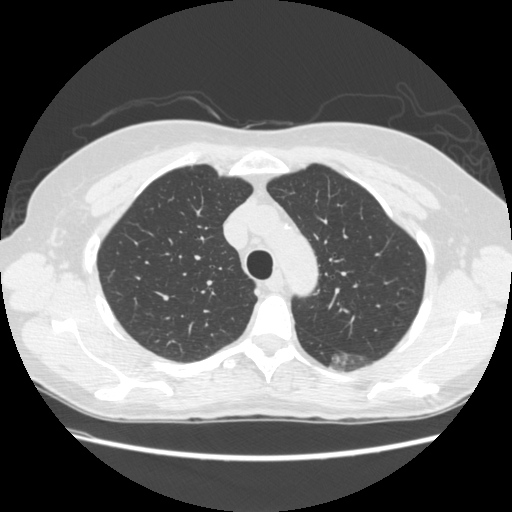
Axial chest CT slice 191 of 261 (counted from the lowest slice); tube voltage 120 kVp, convolution kernel STANDARD; slices 1.25 mm thick, image width 349 mm.
Pulmonary nodule, outlined by two of the four readers. Box on this slice left=328, top=351, right=373, bottom=373, the union of the readers' outlines on this slice; median longest diameter on this slice 30.2 mm (readers' outlines 29.4–30.9 mm). Median ratings and the readers' spread, for the whole nodule: texture 1.5/5 at the median of two readers, spread 1/5 (non-solid) to 2/5; median margin 1.5/5 (readers ranged 1/5 (indistinct) to 2/5); sphericity 4/5 at the median of two readers, spread 3/5 (ovoid) to 5/5 (round); calcification absent from both readers; internal structure soft tissue from both readers; median subtlety 1.5/5 (readers ranged 1–2); malignancy likelihood 4.5/5 at the median of two readers, spread 4–5. Scale key (1–5): texture non-solid→solid, margin indistinct→circumscribed, sphericity linear→round, subtlety extremely subtle→obvious, malignancy likelihood highly unlikely→highly suspicious of cancer. Box edges are in pixels from the top-left corner of the image.